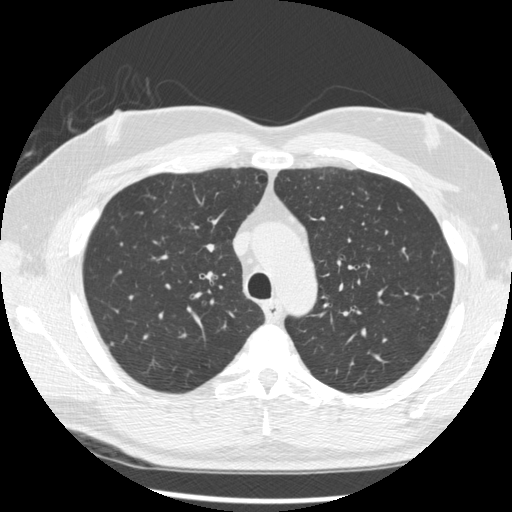
One axial slice (345 of 522, counting up from the lowest) of a chest CT acquired at 120 kVp with the STANDARD kernel; the image is 360 mm wide and the slice is 1.25 mm thick.
Pulmonary nodule at left=110, top=341, right=115, bottom=346 (box = that reader's outline on this slice), outlined by one of the four readers; longest diameter on this slice 5.0 mm. Ratings by that reader, for the whole nodule: texture 5/5 (solid); margin 5/5 (circumscribed); sphericity 4/5; calcification absent; internal structure soft tissue; subtlety 4/5; malignancy likelihood 3/5. Scale key (1–5): texture non-solid→solid, margin indistinct→circumscribed, sphericity linear→round, subtlety extremely subtle→obvious, malignancy likelihood highly unlikely→highly suspicious of cancer. Box edges are in pixels from the top-left corner of the image.